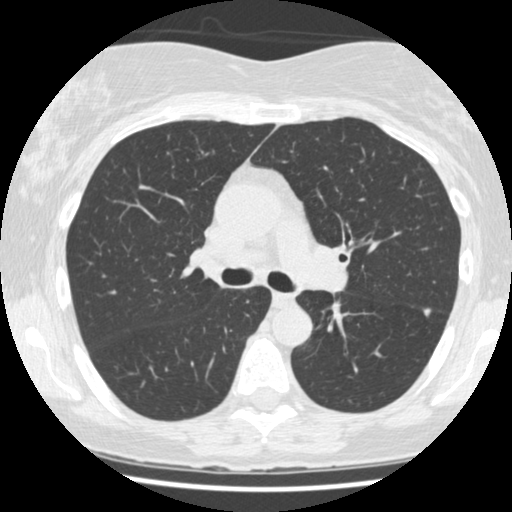
Chest CT, axial plane, 120 kVp, kernel STANDARD. Slice 288/477 from the bottom of the scan; thickness 1.25 mm; image width 320 mm.
Pulmonary nodule outlined by three of the four readers; box left=422, top=307, right=432, bottom=317 (the union of the readers' outlines on this slice); the three outlines give a longest diameter on this slice between 5.8 and 6.5 mm. The readers' ratings, as ranges where they differ, for the whole nodule: texture 5/5 (solid) from all three readers; margin 5/5 (circumscribed), all three readers agreeing; sphericity from 4/5 to 5/5 (round) across the three readers; calcification absent, all three readers agreeing; internal structure soft tissue, all three readers agreeing; subtlety from 3/5 to 5/5 across the three readers; malignancy likelihood 1–3/5 (the readers disagree). Scale key (1–5): texture non-solid→solid, margin indistinct→circumscribed, sphericity linear→round, subtlety extremely subtle→obvious, malignancy likelihood highly unlikely→highly suspicious of cancer. Box edges are in pixels from the top-left corner of the image.